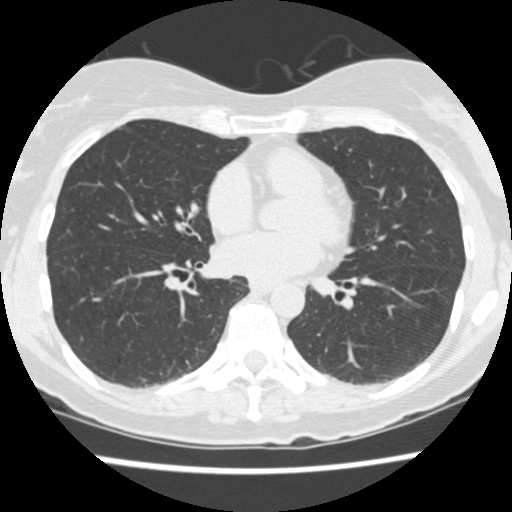
Axial slice 200 of 471 of a chest CT (slice 1 is the lowest), reconstructed with the STANDARD kernel at 120 kVp; 1.25 mm slice thickness and 300 mm image width.
The readers outlined no nodule of 3 mm or more on this slice.